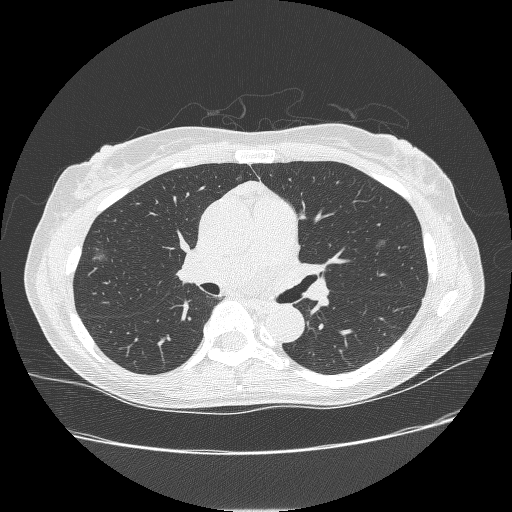
One axial slice (151 of 238, counting up from the lowest) of a chest CT acquired at 120 kVp with the BONE kernel; the image is 360 mm wide and the slice is 1.25 mm thick.
Two pulmonary nodules on this slice, listed from the image's left to its right. (1) Pulmonary nodule, outlined by two of the four readers. Box on this slice left=93, top=252, right=108, bottom=263, the union of the readers' outlines on this slice; median longest diameter on this slice 9.5 mm (readers' outlines 9.4–9.6 mm). Ratings, median across the readers with their spread, for the whole nodule: texture 1/5 (non-solid) from both readers; margin 1/5 (indistinct), both readers agreeing; median sphericity 3.5/5 (readers ranged 3/5 (ovoid) to 4/5); calcification absent, both readers agreeing; internal structure soft tissue, both readers agreeing; subtlety 4/5 from both readers; median malignancy likelihood 3.5/5 (readers ranged 3–4). (2) Pulmonary nodule outlined by three of the four readers; box left=376, top=239, right=387, bottom=249 (the union of the readers' outlines on this slice); longest diameter on this slice 7.6–10.0 mm across the three outlines. Ratings across the readers, for the whole nodule: texture 1/5 (non-solid), all three readers agreeing; margin from 1/5 (indistinct) to 2/5 across the three readers; sphericity from 2/5 to 4/5 across the three readers; calcification absent, all three readers agreeing; internal structure soft tissue, all three readers agreeing; subtlety 2–4/5 (the readers disagree); malignancy likelihood 3–4/5 (the readers disagree). Scale key (1–5): texture non-solid→solid, margin indistinct→circumscribed, sphericity linear→round, subtlety extremely subtle→obvious, malignancy likelihood highly unlikely→highly suspicious of cancer. Box edges are in pixels from the top-left corner of the image.